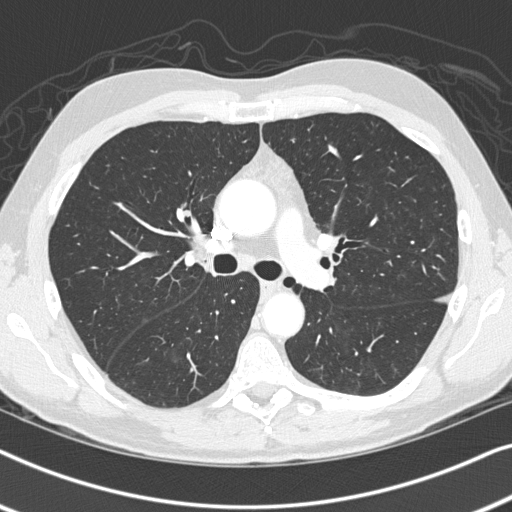
Axial chest CT slice 207 of 326 (counted from the lowest slice); tube voltage 120 kVp, convolution kernel B45f; slices 1.00 mm thick, image width 330 mm.
Pulmonary nodule, outlined by all four readers, one of them on this slice. Box on this slice left=164, top=346, right=178, bottom=363, the one reader's outline on this slice; longest diameter on this slice 11.8 mm. Ratings, by the readers' most common answer with dissent counted, for the whole nodule: texture 1/5 (non-solid), all four readers agreeing; margin 2/5 by two of four readers; the rest gave 1/5 (indistinct) (one), 4/5 (one); sphericity 4/5 by two of four readers; the rest gave 3/5 (ovoid) (one), 5/5 (round) (one); calcification absent, all four readers agreeing; internal structure soft tissue, all four readers agreeing; most readers (three of four) put subtlety at 1/5, others 4/5 (one); malignancy likelihood 3/5 by two of four readers; the rest gave 2/5 (one), 4/5 (one). Scale key (1–5): texture non-solid→solid, margin indistinct→circumscribed, sphericity linear→round, subtlety extremely subtle→obvious, malignancy likelihood highly unlikely→highly suspicious of cancer. Box edges are in pixels from the top-left corner of the image.